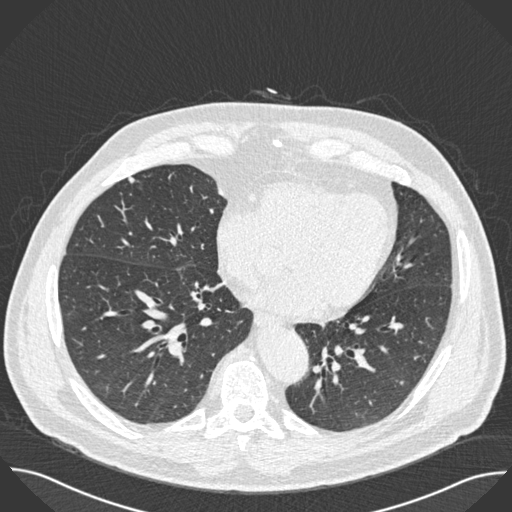
Axial slice 230 of 493 of a chest CT (slice 1 is the lowest), reconstructed with the B30f kernel at 120 kVp; 0.75 mm slice thickness and 390 mm image width.
Pulmonary nodule, outlined by three of the four readers. Box on this slice left=128, top=176, right=136, bottom=184, the union of the readers' outlines on this slice; median longest diameter on this slice 6.3 mm (readers' outlines 6.1–6.6 mm). Ratings, median across the readers with their spread, for the whole nodule: texture 5/5 (solid) from all three readers; margin 4/5 at the median of three readers, spread 1/5 (indistinct) to 5/5 (circumscribed); median sphericity 4/5 (readers ranged 3/5 (ovoid) to 4/5); calcification absent, all three readers agreeing; internal structure soft tissue from all three readers; subtlety 5/5 at the median of three readers, spread 3–5; malignancy likelihood 3/5 from all three readers. Scale key (1–5): texture non-solid→solid, margin indistinct→circumscribed, sphericity linear→round, subtlety extremely subtle→obvious, malignancy likelihood highly unlikely→highly suspicious of cancer. Box edges are in pixels from the top-left corner of the image.